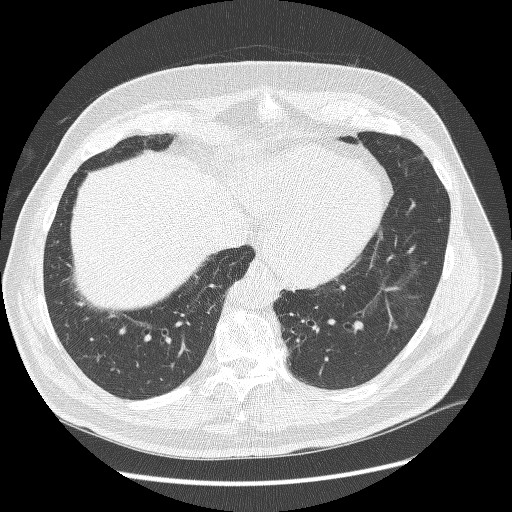
Axial chest CT slice 94 of 258 (counted from the lowest slice); tube voltage 120 kVp, convolution kernel BONE; slices 1.25 mm thick, image width 392 mm.
Pulmonary nodule at left=391, top=324, right=398, bottom=331 (box = the union of the readers' outlines on this slice), outlined by all four readers; longest diameter on this slice 3.6 mm on average over the four outlines (1.1–5.6 mm). Ratings, by the readers' most common answer with dissent counted, for the whole nodule: texture split among the readers: 4/5 (two), 5/5 (solid) (two); margin 4/5 by three of four readers; the rest gave 5/5 (circumscribed) (one); sphericity 5/5 (round) by two of four readers; the rest gave 3/5 (ovoid) (one), 4/5 (one); calcification absent from all four readers; internal structure soft tissue, all four readers agreeing; subtlety split among the readers: 2/5 (one), 3/5 (one), 4/5 (one), 5/5 (one); malignancy likelihood 3/5 by three of four readers; the rest gave 2/5 (one). Scale key (1–5): texture non-solid→solid, margin indistinct→circumscribed, sphericity linear→round, subtlety extremely subtle→obvious, malignancy likelihood highly unlikely→highly suspicious of cancer. Box edges are in pixels from the top-left corner of the image.